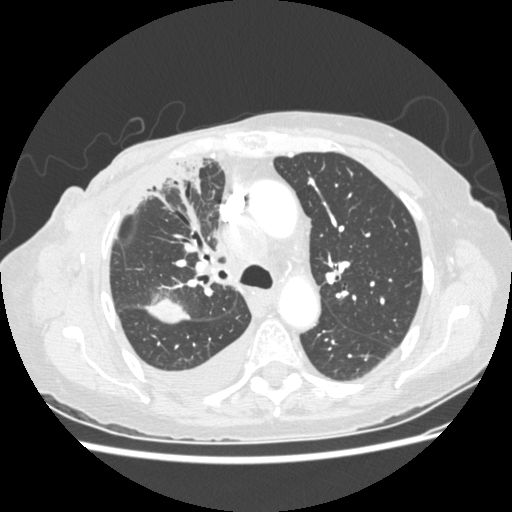
Axial chest CT slice 179 of 238 (counted from the lowest slice); tube voltage 120 kVp, convolution kernel STANDARD; slices 1.25 mm thick, image width 340 mm.
Pulmonary nodule at left=145, top=296, right=190, bottom=324 (box = the union of the readers' outlines on this slice), outlined by two of the four readers; longest diameter on this slice 25.9–31.1 mm across the two outlines. The readers' ratings, as ranges where they differ, for the whole nodule: texture 5/5 (solid), both readers agreeing; margin from 4/5 to 5/5 (circumscribed) across the two readers; sphericity 4/5 from both readers; calcification absent from both readers; internal structure soft tissue from both readers; subtlety 5/5, both readers agreeing; malignancy likelihood from 3/5 to 5/5 across the two readers. Scale key (1–5): texture non-solid→solid, margin indistinct→circumscribed, sphericity linear→round, subtlety extremely subtle→obvious, malignancy likelihood highly unlikely→highly suspicious of cancer. Box edges are in pixels from the top-left corner of the image.